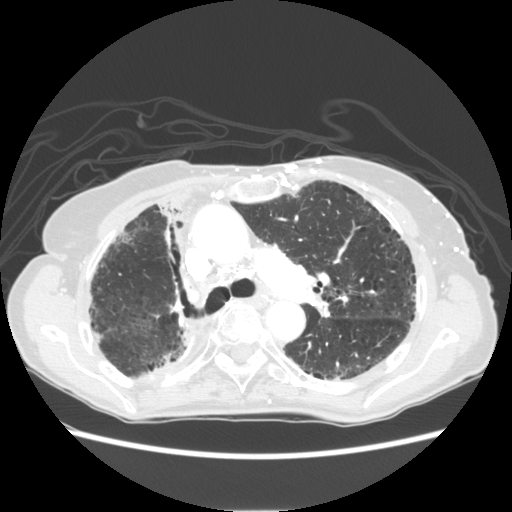
This is axial slice 88 of 131 (slice 1 is the lowest) of a chest CT; the image is 360 mm wide and the slice is 2.50 mm thick. No nodule of 3 mm or larger was outlined by any of the four readers on this slice.
Acquired at 120 kVp and reconstructed with the STANDARD kernel.